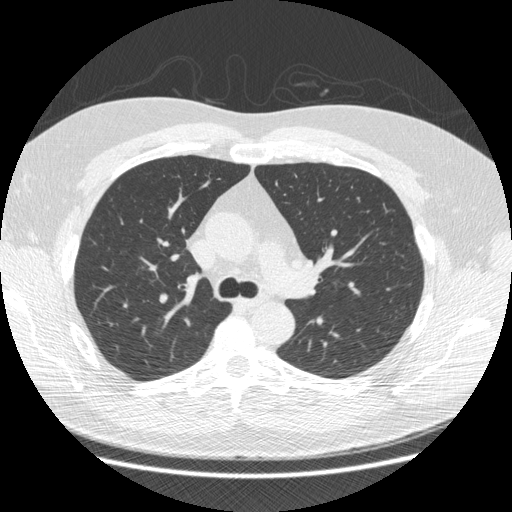
Axial chest CT slice 360 of 538 (counted from the lowest slice); 1.25 mm thick, image width 380 mm. No nodule of 3 mm or larger was outlined by any of the four readers on this slice.
Tube voltage 120 kVp; convolution kernel STANDARD.